Chest CT, axial plane, 120 kVp, kernel STANDARD. Slice 162/245 from the bottom of the scan; thickness 1.25 mm; image width 374 mm.
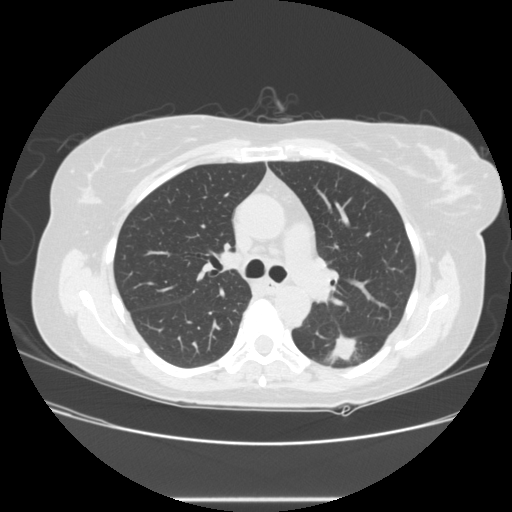
Pulmonary nodule outlined by all four readers; box left=324, top=328, right=358, bottom=365 (the union of the readers' outlines on this slice); median longest diameter on this slice 25.9 mm (readers' outlines 21.5–28.8 mm). Median ratings and the readers' spread, for the whole nodule: texture 5/5 (solid) from all four readers; median margin 3.5/5 (readers ranged 1/5 (indistinct) to 4/5); sphericity 2.5/5 at the median of four readers, spread 2/5 to 4/5; calcification absent from all four readers; internal structure soft tissue, all four readers agreeing; subtlety 5/5 from all four readers; median malignancy likelihood 5/5 (readers ranged 4–5). Scale key (1–5): texture non-solid→solid, margin indistinct→circumscribed, sphericity linear→round, subtlety extremely subtle→obvious, malignancy likelihood highly unlikely→highly suspicious of cancer. Box edges are in pixels from the top-left corner of the image.